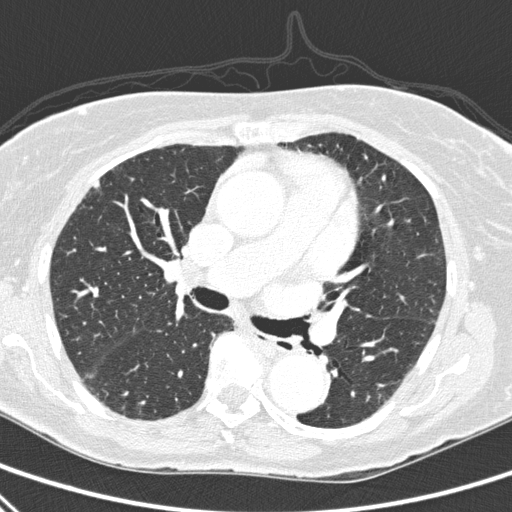
Slice 184/310 of a chest CT, counting up from the lowest; image width 329 mm, slice thickness 1.00 mm. Pulmonary nodule, outlined by two of the four readers. Box on this slice left=93, top=181, right=101, bottom=189, the union of the readers' outlines on this slice; the two outlines give a longest diameter on this slice of 5.7 mm. The readers' ratings, as ranges where they differ, for the whole nodule: texture 5/5 (solid), both readers agreeing; margin from 4/5 to 5/5 (circumscribed) across the two readers; sphericity from 2/5 to 4/5 across the two readers; calcification split among the readers: absent (one), non-central calcification (one); internal structure soft tissue from both readers; subtlety 5/5, both readers agreeing; malignancy likelihood from 1/5 to 3/5 across the two readers. Scale key (1–5): texture non-solid→solid, margin indistinct→circumscribed, sphericity linear→round, subtlety extremely subtle→obvious, malignancy likelihood highly unlikely→highly suspicious of cancer. Box edges are in pixels from the top-left corner of the image.
Tube voltage 120 kVp; convolution kernel D.